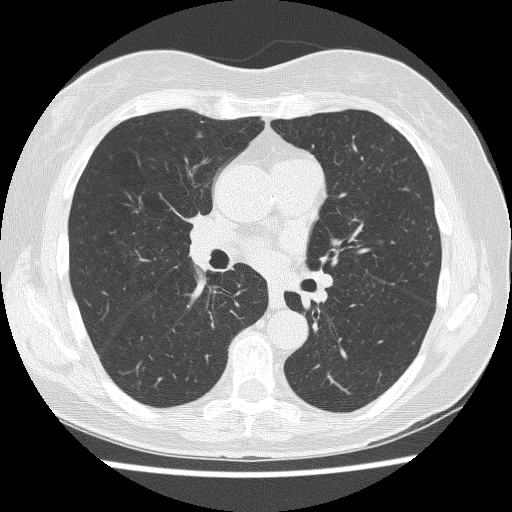
Axial chest CT slice 130 of 241 (counted from the lowest slice); 1.25 mm thick, image width 312 mm. Pulmonary nodule outlined by one of the four readers; box left=196, top=130, right=203, bottom=138 (that reader's outline on this slice); longest diameter on this slice 5.7 mm. Ratings by that reader, for the whole nodule: texture 1/5 (non-solid); margin 1/5 (indistinct); sphericity 4/5; calcification absent; internal structure soft tissue; subtlety 4/5; malignancy likelihood 3/5. Scale key (1–5): texture non-solid→solid, margin indistinct→circumscribed, sphericity linear→round, subtlety extremely subtle→obvious, malignancy likelihood highly unlikely→highly suspicious of cancer. Box edges are in pixels from the top-left corner of the image.
Scan settings: 120 kVp, BONE reconstruction kernel.